Axial chest CT slice 79 of 115 (counted from the lowest slice); tube voltage 135 kVp, convolution kernel FC01; slices 3.00 mm thick, image width 369 mm.
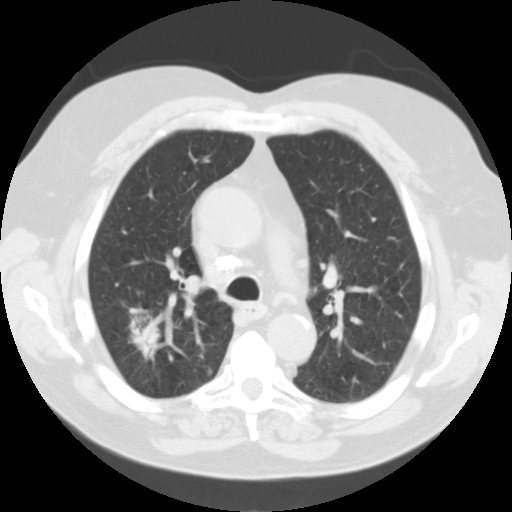
Pulmonary nodule outlined by two of the four readers; box left=206, top=367, right=214, bottom=376 (the union of the readers' outlines on this slice); median longest diameter on this slice 5.7 mm (readers' outlines 4.6–6.8 mm). Median ratings and the readers' spread, for the whole nodule: texture 4/5 from both readers; margin 3.5/5 at the median of two readers, spread 3/5 to 4/5; sphericity 3.5/5 at the median of two readers, spread 3/5 (ovoid) to 4/5; calcification absent from both readers; internal structure soft tissue, both readers agreeing; median subtlety 3.5/5 (readers ranged 2–5); malignancy likelihood 2.5/5 at the median of two readers, spread 2–3. Scale key (1–5): texture non-solid→solid, margin indistinct→circumscribed, sphericity linear→round, subtlety extremely subtle→obvious, malignancy likelihood highly unlikely→highly suspicious of cancer. Box edges are in pixels from the top-left corner of the image.